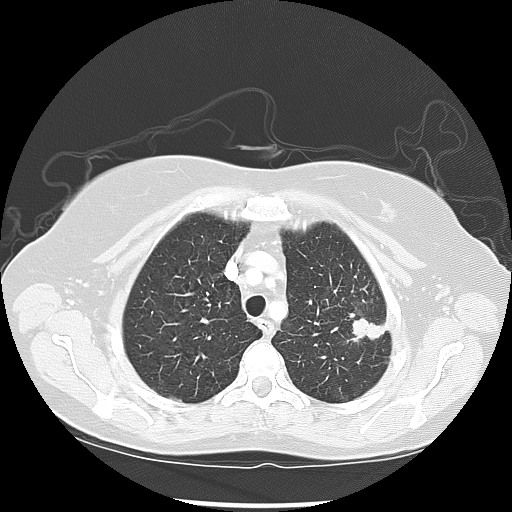
Axial slice 107 of 133 of a chest CT (slice 1 is the lowest), reconstructed with the LUNG kernel at 120 kVp; 2.50 mm slice thickness and 360 mm image width.
Pulmonary nodule, outlined by all four readers. Box on this slice left=351, top=318, right=388, bottom=341, the union of the readers' outlines on this slice; median longest diameter on this slice 24.9 mm (readers' outlines 23.6–26.8 mm). Ratings, median across the readers with their spread, for the whole nodule: texture 5/5 (solid), all four readers agreeing; median margin 3.5/5 (readers ranged 2/5 to 5/5 (circumscribed)); median sphericity 3/5 (ovoid) (readers ranged 3/5 (ovoid) to 5/5 (round)); calcification absent, all four readers agreeing; internal structure soft tissue from all four readers; subtlety 5/5 from all four readers; median malignancy likelihood 4/5 (readers ranged 3–5). Scale key (1–5): texture non-solid→solid, margin indistinct→circumscribed, sphericity linear→round, subtlety extremely subtle→obvious, malignancy likelihood highly unlikely→highly suspicious of cancer. Box edges are in pixels from the top-left corner of the image.